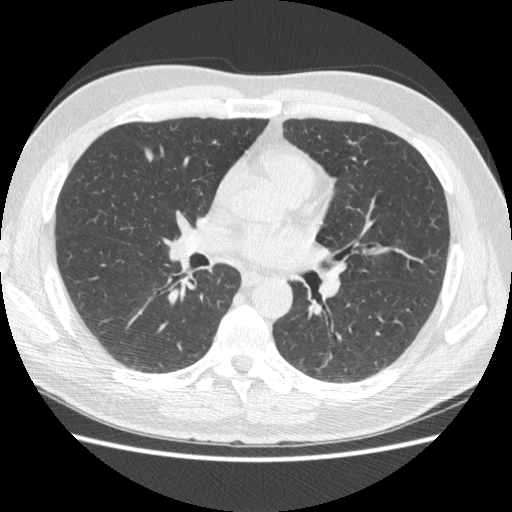
One axial slice (268 of 477, counting up from the lowest) of a chest CT acquired at 120 kVp with the STANDARD kernel; the image is 360 mm wide and the slice is 1.25 mm thick.
Pulmonary nodule, outlined by three of the four readers. Box on this slice left=144, top=147, right=154, bottom=164, the union of the readers' outlines on this slice; median longest diameter on this slice 10.7 mm (readers' outlines 10.7–12.9 mm). Median ratings and the readers' spread, for the whole nodule: texture 5/5 (solid), all three readers agreeing; margin 4/5 at the median of three readers, spread 4/5 to 5/5 (circumscribed); median sphericity 4/5 (readers ranged 2/5 to 5/5 (round)); calcification absent from all three readers; internal structure soft tissue from all three readers; median subtlety 4/5 (readers ranged 3–5); median malignancy likelihood 3/5 (readers ranged 2–3). Scale key (1–5): texture non-solid→solid, margin indistinct→circumscribed, sphericity linear→round, subtlety extremely subtle→obvious, malignancy likelihood highly unlikely→highly suspicious of cancer. Box edges are in pixels from the top-left corner of the image.